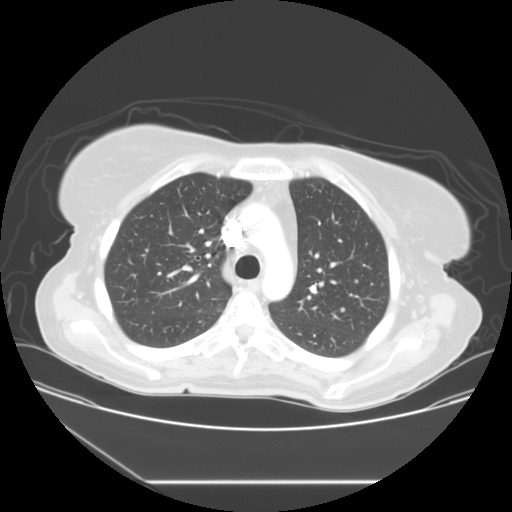
Axial slice 87 of 117 of a chest CT (slice 1 is the lowest), reconstructed with the STANDARD kernel at 120 kVp; 2.50 mm slice thickness and 400 mm image width.
Two pulmonary nodules on this slice, listed from the image's left to its right. (1) Pulmonary nodule at left=340, top=307, right=346, bottom=313 (box = the union of the readers' outlines on this slice), outlined by three of the four readers; median longest diameter on this slice 5.0 mm (readers' outlines 3.9–5.0 mm). Median ratings and the readers' spread, for the whole nodule: texture 5/5 (solid), all three readers agreeing; median margin 5/5 (circumscribed) (readers ranged 4/5 to 5/5 (circumscribed)); sphericity 5/5 (round), all three readers agreeing; calcification absent, all three readers agreeing; internal structure soft tissue, all three readers agreeing; subtlety 3/5 at the median of three readers, spread 2–3; malignancy likelihood 3/5 at the median of three readers, spread 2–3. (2) Pulmonary nodule at left=354, top=279, right=359, bottom=284 (box = that reader's outline on this slice), outlined by one of the four readers; longest diameter on this slice 4.2 mm. That reader's ratings, for the whole nodule: texture 5/5 (solid); margin 4/5; sphericity 5/5 (round); calcification absent; internal structure soft tissue; subtlety 2/5; malignancy likelihood 2/5. Scale key (1–5): texture non-solid→solid, margin indistinct→circumscribed, sphericity linear→round, subtlety extremely subtle→obvious, malignancy likelihood highly unlikely→highly suspicious of cancer. Box edges are in pixels from the top-left corner of the image.